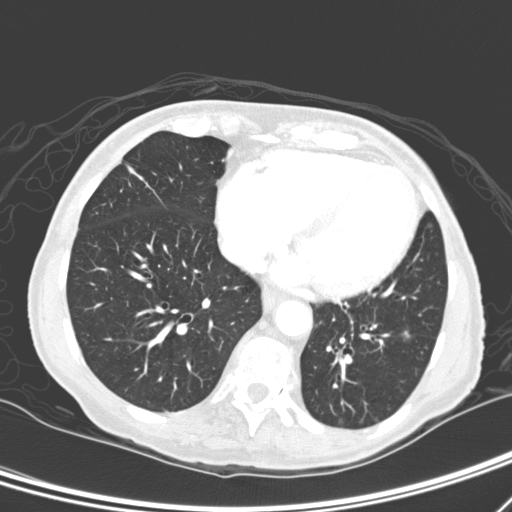
One axial slice (105 of 276, counting up from the lowest) of a chest CT acquired at 120 kVp with the D kernel; the image is 316 mm wide and the slice is 2.00 mm thick.
Pulmonary nodule outlined by all four readers; box left=399, top=329, right=415, bottom=342 (the union of the readers' outlines on this slice); longest diameter on this slice 7.6 mm on average over the four outlines (6.1–10.0 mm). The readers' prevailing ratings and who disagreed, for the whole nodule: texture 2/5 by two of four readers; the rest gave 1/5 (non-solid) (one), 5/5 (solid) (one); margin 1/5 (indistinct) by three of four readers; the rest gave 5/5 (circumscribed) (one); sphericity 4/5 by two of four readers; the rest gave 2/5 (one), 3/5 (ovoid) (one); calcification absent from all four readers; internal structure soft tissue, all four readers agreeing; subtlety split among the readers: 2/5 (two), 4/5 (two); malignancy likelihood 4/5 by two of four readers; the rest gave 2/5 (one), 3/5 (one). Scale key (1–5): texture non-solid→solid, margin indistinct→circumscribed, sphericity linear→round, subtlety extremely subtle→obvious, malignancy likelihood highly unlikely→highly suspicious of cancer. Box edges are in pixels from the top-left corner of the image.